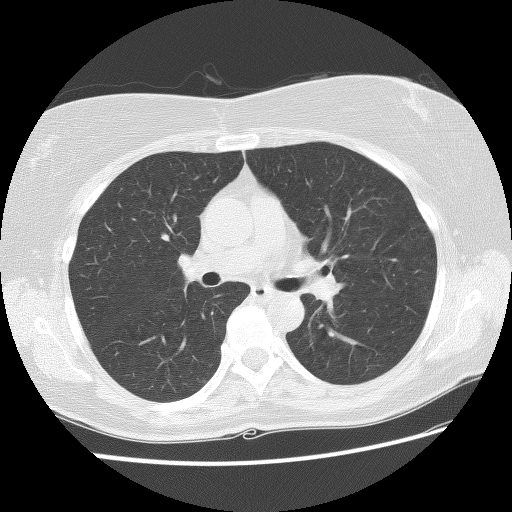
Chest CT, axial plane, 140 kVp, kernel BONE. Slice 79/124 from the bottom of the scan; thickness 2.50 mm; image width 330 mm.
None of the four readers outlined a nodule of 3 mm or more on this slice.